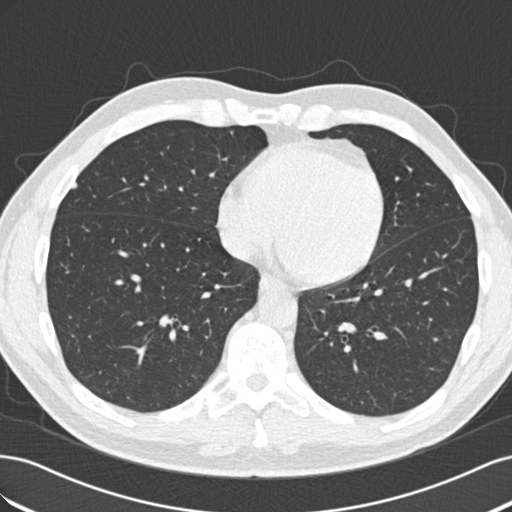
Chest CT, axial plane, 120 kVp, kernel B30f. Slice 90/219 from the bottom of the scan; thickness 2.00 mm; image width 360 mm.
Pulmonary nodule, outlined by one of the four readers. Box on this slice left=69, top=181, right=77, bottom=189, that reader's outline on this slice; longest diameter on this slice 6.3 mm. Ratings by that reader, for the whole nodule: texture 5/5 (solid); margin 5/5 (circumscribed); sphericity 3/5 (ovoid); calcification absent; internal structure soft tissue; subtlety 4/5; malignancy likelihood 1/5. Scale key (1–5): texture non-solid→solid, margin indistinct→circumscribed, sphericity linear→round, subtlety extremely subtle→obvious, malignancy likelihood highly unlikely→highly suspicious of cancer. Box edges are in pixels from the top-left corner of the image.